Chest CT, axial plane, 120 kVp, kernel D. Slice 46/275 from the bottom of the scan; thickness 1.00 mm; image width 337 mm.
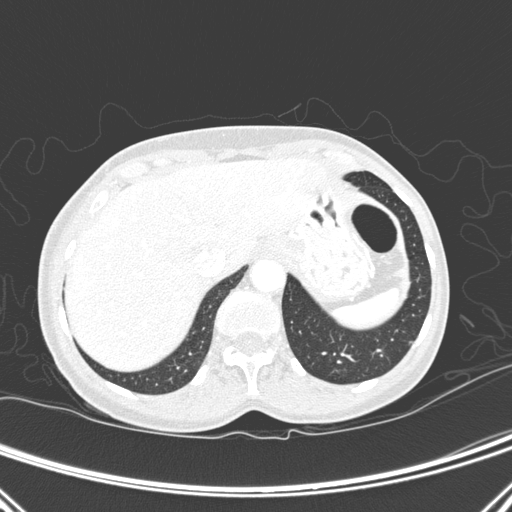
Pulmonary nodule, outlined by two of the four readers. Box on this slice left=408, top=341, right=414, bottom=344, the union of the readers' outlines on this slice; median longest diameter on this slice 3.5 mm (readers' outlines 2.8–4.2 mm). Median ratings and the readers' spread, for the whole nodule: texture 5/5 (solid), both readers agreeing; median margin 4.5/5 (readers ranged 4/5 to 5/5 (circumscribed)); median sphericity 4.5/5 (readers ranged 4/5 to 5/5 (round)); calcification absent from both readers; internal structure soft tissue, both readers agreeing; subtlety 2.5/5 at the median of two readers, spread 2–3; malignancy likelihood 1/5 from both readers. Scale key (1–5): texture non-solid→solid, margin indistinct→circumscribed, sphericity linear→round, subtlety extremely subtle→obvious, malignancy likelihood highly unlikely→highly suspicious of cancer. Box edges are in pixels from the top-left corner of the image.